Chest CT, axial plane, 120 kVp, kernel STANDARD. Slice 59/421 from the bottom of the scan; thickness 1.25 mm; image width 360 mm.
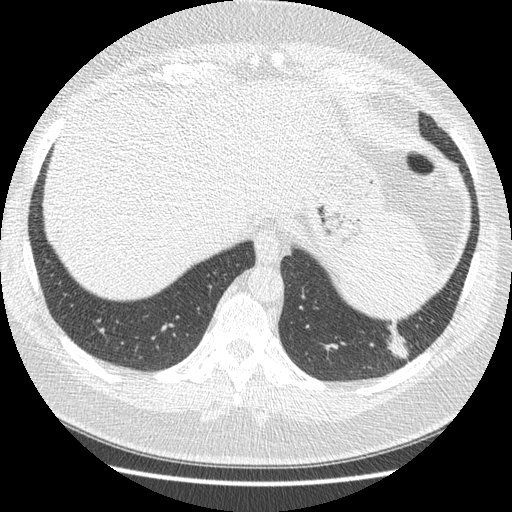
Pulmonary nodule at left=384, top=319, right=410, bottom=360 (box = the union of the readers' outlines on this slice), outlined four times (the source holds four more outlines, not used); longest diameter on this slice 28.5 mm on average over the four outlines (27.1–30.3 mm). Ratings, by the readers' most common answer with dissent counted, for the whole nodule: most readers (three of four) put texture at 5/5 (solid), others 4/5 (one); most readers (three of four) put margin at 4/5, others 3/5 (one); sphericity 2/5 by two of four readers; the rest gave 3/5 (ovoid) (one), 4/5 (one); calcification absent from all four readers; internal structure soft tissue, all four readers agreeing; most readers (three of four) put subtlety at 5/5, others 4/5 (one); malignancy likelihood split among the readers: 2/5 (one), 3/5 (one), 4/5 (one), 5/5 (one). Scale key (1–5): texture non-solid→solid, margin indistinct→circumscribed, sphericity linear→round, subtlety extremely subtle→obvious, malignancy likelihood highly unlikely→highly suspicious of cancer. Box edges are in pixels from the top-left corner of the image.